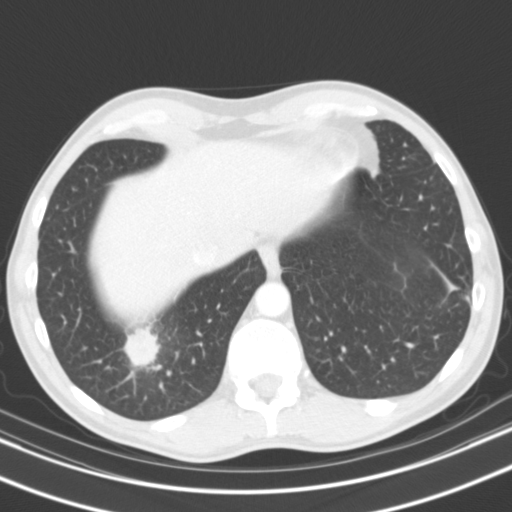
Axial slice 31 of 119 of a chest CT (slice 1 is the lowest), reconstructed with the B31s kernel at 130 kVp; 3.00 mm slice thickness and 333 mm image width.
Pulmonary nodule at left=123, top=326, right=160, bottom=369 (box = the union of the readers' outlines on this slice), outlined by all four readers; median longest diameter on this slice 28.5 mm (readers' outlines 27.0–29.2 mm). Median ratings and the readers' spread, for the whole nodule: median texture 5/5 (solid) (readers ranged 4/5 to 5/5 (solid)); median margin 3.5/5 (readers ranged 2/5 to 4/5); sphericity 5/5 (round) from all four readers; calcification absent, all four readers agreeing; internal structure soft tissue from all four readers; subtlety 5/5, all four readers agreeing; median malignancy likelihood 4.5/5 (readers ranged 2–5). Scale key (1–5): texture non-solid→solid, margin indistinct→circumscribed, sphericity linear→round, subtlety extremely subtle→obvious, malignancy likelihood highly unlikely→highly suspicious of cancer. Box edges are in pixels from the top-left corner of the image.